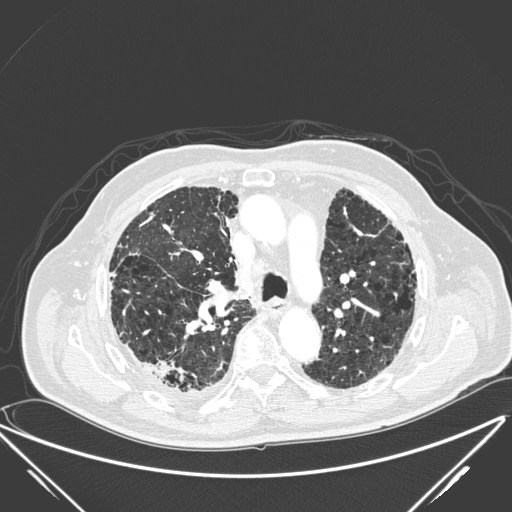
This is axial slice 154 of 278 (slice 1 is the lowest) of a chest CT; the image is 416 mm wide and the slice is 1.00 mm thick. Pulmonary nodule, outlined by all four readers, two of them on this slice. Box on this slice left=151, top=361, right=184, bottom=381, the union of the readers' outlines on this slice; longest diameter on this slice 19.3–27.4 mm across the two outlines. The readers' ratings, as ranges where they differ, for the whole nodule: texture 5/5 (solid), all four readers agreeing; margin from 1/5 (indistinct) to 5/5 (circumscribed) across the four readers; sphericity from 2/5 to 5/5 (round) across the four readers; calcification absent, all four readers agreeing; internal structure soft tissue, all four readers agreeing; subtlety rated between 4 and 5 out of 5 by the four readers; malignancy likelihood rated between 3 and 5 out of 5 by the four readers. Scale key (1–5): texture non-solid→solid, margin indistinct→circumscribed, sphericity linear→round, subtlety extremely subtle→obvious, malignancy likelihood highly unlikely→highly suspicious of cancer. Box edges are in pixels from the top-left corner of the image.
Tube voltage 120 kVp; convolution kernel D.